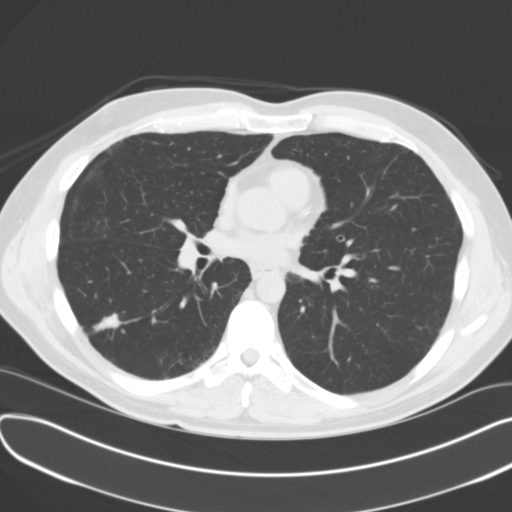
Axial chest CT slice 71 of 131 (counted from the lowest slice); 3.00 mm thick, image width 369 mm. Pulmonary nodule at left=93, top=312, right=123, bottom=332 (box = the union of the readers' outlines on this slice), outlined by all four readers; longest diameter on this slice 20.4 mm on average over the four outlines (18.6–22.0 mm). The readers' prevailing ratings and who disagreed, for the whole nodule: texture 5/5 (solid) from all four readers; margin 2/5 by two of four readers; the rest gave 4/5 (one), 5/5 (circumscribed) (one); most readers (three of four) put sphericity at 3/5 (ovoid), others 5/5 (round) (one); calcification absent from all four readers; internal structure soft tissue from all four readers; subtlety 5/5 by three of four readers; the rest gave 4/5 (one); most readers (three of four) put malignancy likelihood at 3/5, others 5/5 (one). Scale key (1–5): texture non-solid→solid, margin indistinct→circumscribed, sphericity linear→round, subtlety extremely subtle→obvious, malignancy likelihood highly unlikely→highly suspicious of cancer. Box edges are in pixels from the top-left corner of the image.
Scan settings: 120 kVp, B31f reconstruction kernel.